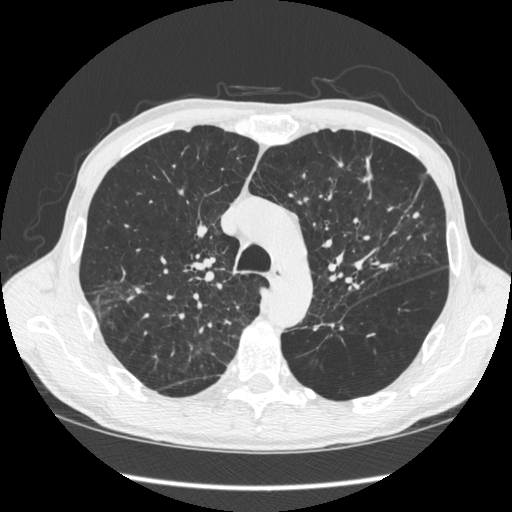
Slice 411/583 of a chest CT, counting up from the lowest; image width 360 mm, slice thickness 1.25 mm. Pulmonary nodule, outlined by two of the four readers. Box on this slice left=412, top=212, right=419, bottom=219, the union of the readers' outlines on this slice; longest diameter on this slice 5.4–5.7 mm across the two outlines. The readers' ratings, as ranges where they differ, for the whole nodule: texture 5/5 (solid), both readers agreeing; margin 5/5 (circumscribed), both readers agreeing; sphericity from 3/5 (ovoid) to 4/5 across the two readers; calcification absent from both readers; internal structure soft tissue, both readers agreeing; subtlety from 2/5 to 4/5 across the two readers; malignancy likelihood 3/5 from both readers. Scale key (1–5): texture non-solid→solid, margin indistinct→circumscribed, sphericity linear→round, subtlety extremely subtle→obvious, malignancy likelihood highly unlikely→highly suspicious of cancer. Box edges are in pixels from the top-left corner of the image.
Acquired at 120 kVp and reconstructed with the STANDARD kernel.